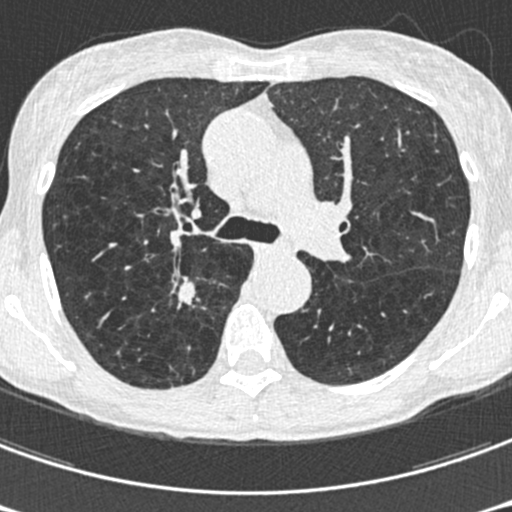
Axial slice 400 of 633 of a chest CT (slice 1 is the lowest), reconstructed with the B30f kernel at 120 kVp; 0.60 mm slice thickness and 277 mm image width.
Pulmonary nodule, outlined by all four readers. Box on this slice left=178, top=277, right=196, bottom=306, the union of the readers' outlines on this slice; longest diameter on this slice 13.5 mm on average over the four outlines (12.2–15.2 mm). Ratings, by the readers' most common answer with dissent counted, for the whole nodule: texture 5/5 (solid), all four readers agreeing; margin 2/5 by two of four readers; the rest gave 1/5 (indistinct) (one), 3/5 (one); sphericity 3/5 (ovoid) by two of four readers; the rest gave 2/5 (one), 4/5 (one); calcification absent from all four readers; internal structure soft tissue, all four readers agreeing; subtlety 5/5 by three of four readers; the rest gave 4/5 (one); most readers (three of four) put malignancy likelihood at 5/5, others 4/5 (one). Scale key (1–5): texture non-solid→solid, margin indistinct→circumscribed, sphericity linear→round, subtlety extremely subtle→obvious, malignancy likelihood highly unlikely→highly suspicious of cancer. Box edges are in pixels from the top-left corner of the image.